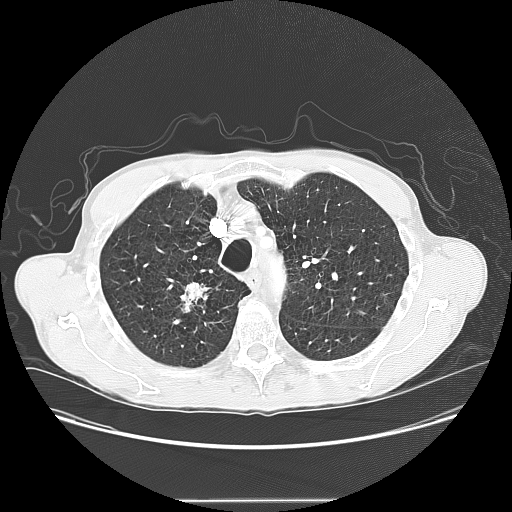
Chest CT, axial plane, 120 kVp, kernel LUNG. Slice 112/145 from the bottom of the scan; thickness 2.50 mm; image width 400 mm.
Pulmonary nodule, outlined by all four readers. Box on this slice left=179, top=281, right=211, bottom=313, the union of the readers' outlines on this slice; the four outlines give a longest diameter on this slice between 26.6 and 30.0 mm. Ratings across the readers, for the whole nodule: texture from 4/5 to 5/5 (solid) across the four readers; margin from 2/5 to 4/5 across the four readers; sphericity from 3/5 (ovoid) to 5/5 (round) across the four readers; calcification absent from all four readers; internal structure soft tissue, all four readers agreeing; subtlety 5/5 from all four readers; malignancy likelihood 4–5/5 (the readers disagree). Scale key (1–5): texture non-solid→solid, margin indistinct→circumscribed, sphericity linear→round, subtlety extremely subtle→obvious, malignancy likelihood highly unlikely→highly suspicious of cancer. Box edges are in pixels from the top-left corner of the image.